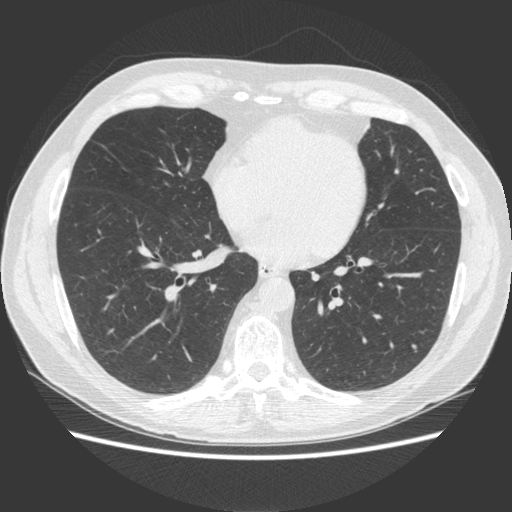
Axial slice 197 of 500 of a chest CT (slice 1 is the lowest), reconstructed with the STANDARD kernel at 120 kVp; 1.25 mm slice thickness and 360 mm image width.
Pulmonary nodule, outlined by three of the four readers. Box on this slice left=410, top=343, right=417, bottom=350, the union of the readers' outlines on this slice; longest diameter on this slice 4.7 mm on average over the three outlines (4.1–6.0 mm). The readers' prevailing ratings and who disagreed, for the whole nodule: most readers (two of three) put texture at 5/5 (solid), others 4/5 (one); most readers (two of three) put margin at 4/5, others 5/5 (circumscribed) (one); sphericity split among the readers: 3/5 (ovoid) (one), 4/5 (one), 5/5 (round) (one); calcification absent from all three readers; internal structure soft tissue from all three readers; subtlety 4/5 by two of three readers; the rest gave 5/5 (one); most readers (two of three) put malignancy likelihood at 2/5, others 4/5 (one). Scale key (1–5): texture non-solid→solid, margin indistinct→circumscribed, sphericity linear→round, subtlety extremely subtle→obvious, malignancy likelihood highly unlikely→highly suspicious of cancer. Box edges are in pixels from the top-left corner of the image.